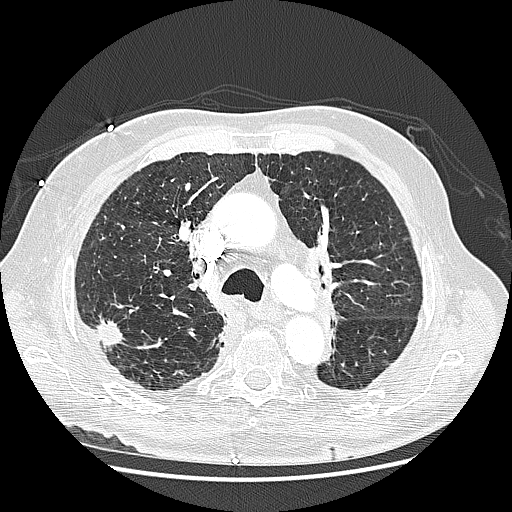
Axial chest CT slice 174 of 242 (counted from the lowest slice); tube voltage 120 kVp, convolution kernel LUNG; slices 1.25 mm thick, image width 360 mm.
Pulmonary nodule, outlined by three of the four readers. Box on this slice left=93, top=317, right=123, bottom=346, the union of the readers' outlines on this slice; longest diameter on this slice 20.9–24.5 mm across the three outlines. The readers' ratings, as ranges where they differ, for the whole nodule: texture 5/5 (solid), all three readers agreeing; margin from 3/5 to 5/5 (circumscribed) across the three readers; sphericity from 3/5 (ovoid) to 4/5 across the three readers; calcification absent from all three readers; internal structure soft tissue, all three readers agreeing; subtlety rated between 4 and 5 out of 5 by the three readers; malignancy likelihood 4–5/5 (the readers disagree). Scale key (1–5): texture non-solid→solid, margin indistinct→circumscribed, sphericity linear→round, subtlety extremely subtle→obvious, malignancy likelihood highly unlikely→highly suspicious of cancer. Box edges are in pixels from the top-left corner of the image.